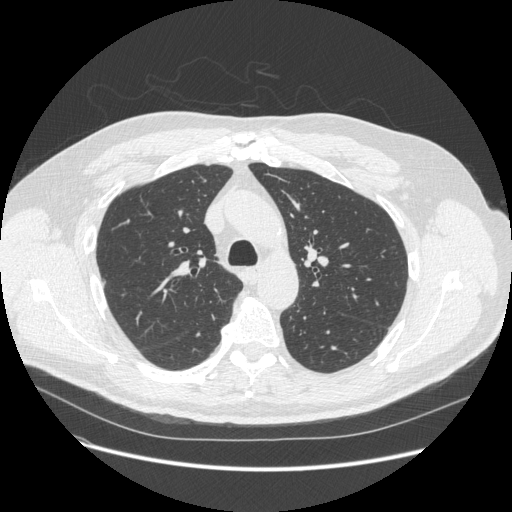
Axial chest CT slice 372 of 541 (counted from the lowest slice); 1.25 mm thick, image width 400 mm. Pulmonary nodule outlined by two of the four readers; box left=100, top=278, right=106, bottom=287 (the union of the readers' outlines on this slice); longest diameter on this slice 6.4–7.4 mm across the two outlines. The readers' ratings, as ranges where they differ, for the whole nodule: texture 5/5 (solid), both readers agreeing; margin 5/5 (circumscribed) from both readers; sphericity 3/5 (ovoid) from both readers; calcification absent, both readers agreeing; internal structure soft tissue, both readers agreeing; subtlety 5/5, both readers agreeing; malignancy likelihood rated between 2 and 3 out of 5 by the two readers. Scale key (1–5): texture non-solid→solid, margin indistinct→circumscribed, sphericity linear→round, subtlety extremely subtle→obvious, malignancy likelihood highly unlikely→highly suspicious of cancer. Box edges are in pixels from the top-left corner of the image.
Scan settings: 120 kVp, STANDARD reconstruction kernel.